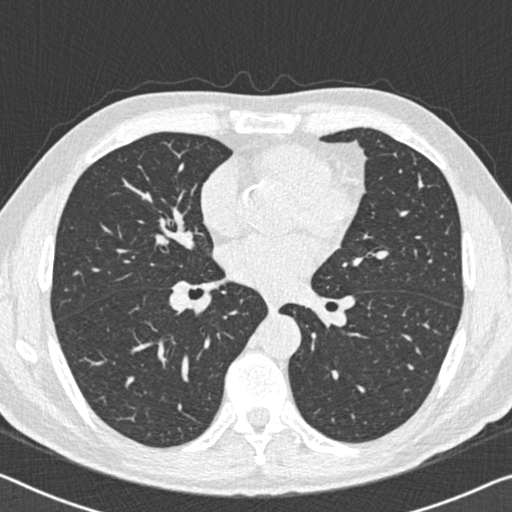
Axial slice 258 of 483 of a chest CT (slice 1 is the lowest), reconstructed with the B30f kernel at 120 kVp; 0.75 mm slice thickness and 334 mm image width.
No nodule of 3 mm or larger was outlined by any of the four readers on this slice.